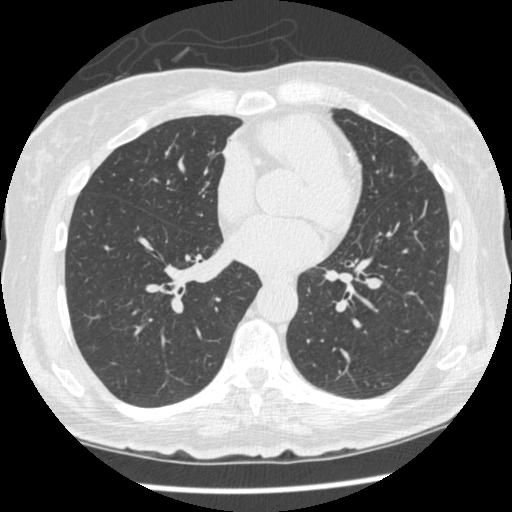
Axial chest CT slice 186 of 449 (counted from the lowest slice); tube voltage 120 kVp, convolution kernel STANDARD; slices 1.25 mm thick, image width 320 mm.
No nodule 3 mm or larger was outlined here by any reader.